Axial slice 168 of 232 of a chest CT (slice 1 is the lowest), reconstructed with the STANDARD kernel at 120 kVp; 1.25 mm slice thickness and 400 mm image width.
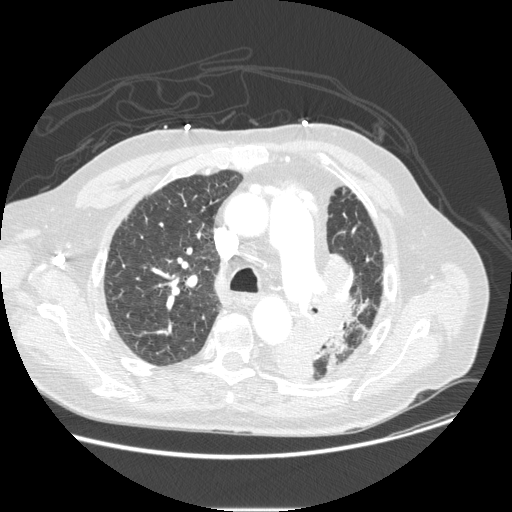
Pulmonary nodule outlined by all four readers, two of them on this slice; box left=355, top=296, right=371, bottom=317 (the union of the readers' outlines on this slice); longest diameter on this slice 16.3 mm on average over the two outlines (15.8–16.9 mm). The readers' prevailing ratings and who disagreed, for the whole nodule: texture 5/5 (solid) from all four readers; margin split among the readers: 4/5 (two), 5/5 (circumscribed) (two); sphericity 3/5 (ovoid) from all four readers; calcification absent, all four readers agreeing; internal structure soft tissue, all four readers agreeing; subtlety split among the readers: 4/5 (two), 5/5 (two); malignancy likelihood split among the readers: 2/5 (one), 3/5 (one), 4/5 (one), 5/5 (one). Scale key (1–5): texture non-solid→solid, margin indistinct→circumscribed, sphericity linear→round, subtlety extremely subtle→obvious, malignancy likelihood highly unlikely→highly suspicious of cancer. Box edges are in pixels from the top-left corner of the image.